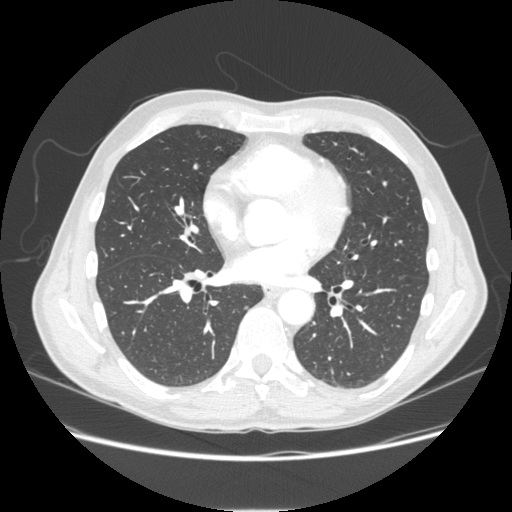
Slice 112/253 of a chest CT, counting up from the lowest; image width 380 mm, slice thickness 1.25 mm. Pulmonary nodule, outlined by three of the four readers. Box on this slice left=244, top=305, right=248, bottom=310, the union of the readers' outlines on this slice; median longest diameter on this slice 3.7 mm (readers' outlines 2.7–4.8 mm). Median ratings and the readers' spread, for the whole nodule: texture 5/5 (solid), all three readers agreeing; margin 5/5 (circumscribed), all three readers agreeing; median sphericity 5/5 (round) (readers ranged 3/5 (ovoid) to 5/5 (round)); calcification absent, all three readers agreeing; internal structure soft tissue from all three readers; subtlety 3/5, all three readers agreeing; malignancy likelihood 3/5 at the median of three readers, spread 2–3. Scale key (1–5): texture non-solid→solid, margin indistinct→circumscribed, sphericity linear→round, subtlety extremely subtle→obvious, malignancy likelihood highly unlikely→highly suspicious of cancer. Box edges are in pixels from the top-left corner of the image.
Scan settings: 120 kVp, STANDARD reconstruction kernel.